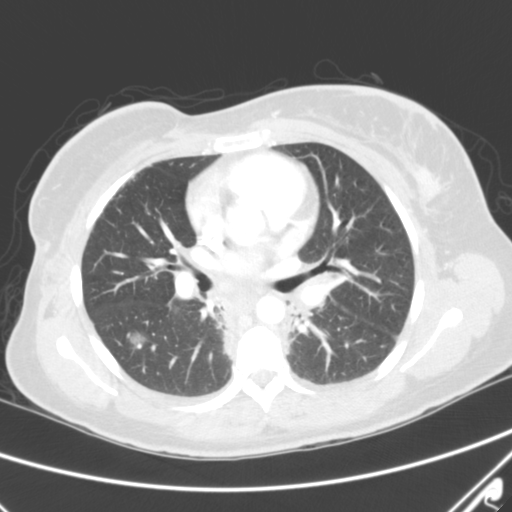
Slice 149/263 of a chest CT, counting up from the lowest; image width 340 mm, slice thickness 2.00 mm. Pulmonary nodule, outlined two times (the source holds three more outlines, not used). Box on this slice left=130, top=330, right=146, bottom=344, the union of the readers' outlines on this slice; median longest diameter on this slice 11.1 mm (readers' outlines 10.4–11.8 mm). Median ratings and the readers' spread, for the whole nodule: median texture 2/5 (readers ranged 1/5 (non-solid) to 3/5 (part-solid)); median margin 2.5/5 (readers ranged 2/5 to 3/5); median sphericity 3.5/5 (readers ranged 3/5 (ovoid) to 4/5); calcification absent from both readers; internal structure soft tissue, both readers agreeing; subtlety 3/5, both readers agreeing; malignancy likelihood 3/5 at the median of two readers, spread 2–4. Scale key (1–5): texture non-solid→solid, margin indistinct→circumscribed, sphericity linear→round, subtlety extremely subtle→obvious, malignancy likelihood highly unlikely→highly suspicious of cancer. Box edges are in pixels from the top-left corner of the image.
Tube voltage 120 kVp; convolution kernel B.